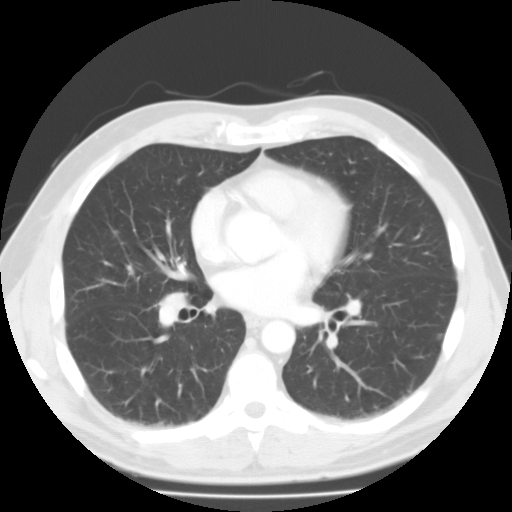
Chest CT, axial plane, 135 kVp, kernel FC01. Slice 58/116 from the bottom of the scan; thickness 3.00 mm; image width 366 mm.
Pulmonary nodule, outlined by two of the four readers. Box on this slice left=436, top=334, right=443, bottom=341, the union of the readers' outlines on this slice; median longest diameter on this slice 5.6 mm (readers' outlines 5.1–6.1 mm). Ratings, median across the readers with their spread, for the whole nodule: texture 3/5 (part-solid) at the median of two readers, spread 2/5 to 4/5; margin 3/5 from both readers; sphericity 3/5 (ovoid), both readers agreeing; calcification absent, both readers agreeing; internal structure soft tissue from both readers; subtlety 3.5/5 at the median of two readers, spread 3–4; malignancy likelihood 3/5, both readers agreeing. Scale key (1–5): texture non-solid→solid, margin indistinct→circumscribed, sphericity linear→round, subtlety extremely subtle→obvious, malignancy likelihood highly unlikely→highly suspicious of cancer. Box edges are in pixels from the top-left corner of the image.